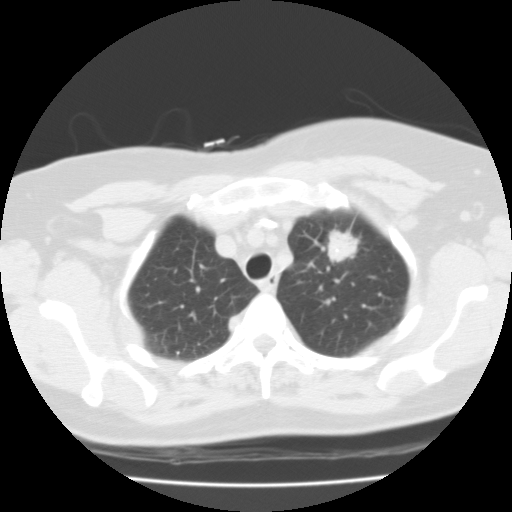
One axial slice (68 of 87, counting up from the lowest) of a chest CT acquired at 135 kVp with the FC01 kernel; the image is 333 mm wide and the slice is 3.00 mm thick.
Pulmonary nodule outlined by all four readers; box left=326, top=225, right=361, bottom=263 (the union of the readers' outlines on this slice); longest diameter on this slice 23.9 mm on average over the four outlines (22.1–26.0 mm). The readers' prevailing ratings and who disagreed, for the whole nodule: most readers (three of four) put texture at 5/5 (solid), others 4/5 (one); margin 2/5 by two of four readers; the rest gave 4/5 (one), 5/5 (circumscribed) (one); sphericity 4/5 by three of four readers; the rest gave 3/5 (ovoid) (one); calcification split among the readers: non-central calcification (two), absent (two); internal structure soft tissue, all four readers agreeing; subtlety 5/5, all four readers agreeing; malignancy likelihood 5/5 by two of four readers; the rest gave 3/5 (one), 4/5 (one). Scale key (1–5): texture non-solid→solid, margin indistinct→circumscribed, sphericity linear→round, subtlety extremely subtle→obvious, malignancy likelihood highly unlikely→highly suspicious of cancer. Box edges are in pixels from the top-left corner of the image.